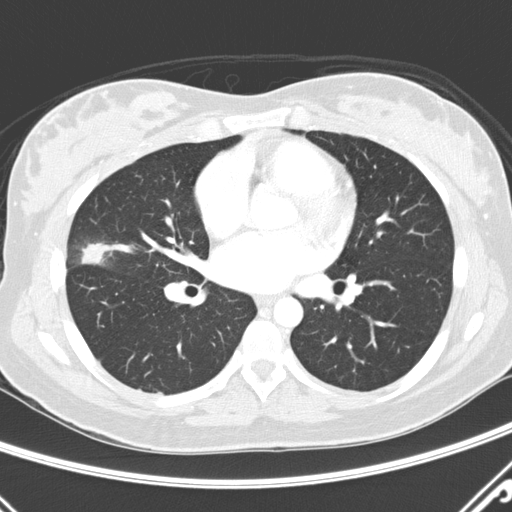
One axial slice (144 of 290, counting up from the lowest) of a chest CT acquired at 120 kVp with the D kernel; the image is 332 mm wide and the slice is 2.00 mm thick.
Pulmonary nodule outlined by all four readers; box left=81, top=242, right=135, bottom=266 (the union of the readers' outlines on this slice); longest diameter on this slice 17.0–35.6 mm across the four outlines. Ratings across the readers, for the whole nodule: texture from 3/5 (part-solid) to 5/5 (solid) across the four readers; margin from 1/5 (indistinct) to 3/5 across the four readers; sphericity from 2/5 to 4/5 across the four readers; calcification absent, all four readers agreeing; internal structure soft tissue, all four readers agreeing; subtlety 5/5 from all four readers; malignancy likelihood from 3/5 to 5/5 across the four readers. Scale key (1–5): texture non-solid→solid, margin indistinct→circumscribed, sphericity linear→round, subtlety extremely subtle→obvious, malignancy likelihood highly unlikely→highly suspicious of cancer. Box edges are in pixels from the top-left corner of the image.